Axial chest CT slice 222 of 326 (counted from the lowest slice); tube voltage 120 kVp, convolution kernel B45f; slices 1.00 mm thick, image width 330 mm.
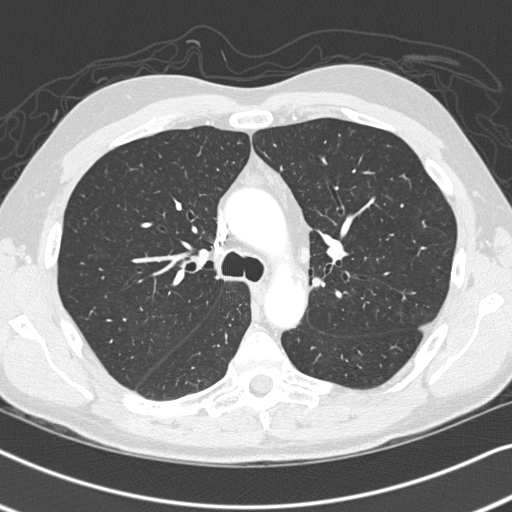
Pulmonary nodule at left=313, top=277, right=322, bottom=286 (box = the union of the readers' outlines on this slice), outlined by two of the four readers; the two outlines give a longest diameter on this slice of 6.3 mm. The readers' ratings, as ranges where they differ, for the whole nodule: texture 5/5 (solid), both readers agreeing; margin 5/5 (circumscribed) from both readers; sphericity from 3/5 (ovoid) to 5/5 (round) across the two readers; calcification absent from both readers; internal structure soft tissue, both readers agreeing; subtlety from 3/5 to 4/5 across the two readers; malignancy likelihood from 2/5 to 3/5 across the two readers. Scale key (1–5): texture non-solid→solid, margin indistinct→circumscribed, sphericity linear→round, subtlety extremely subtle→obvious, malignancy likelihood highly unlikely→highly suspicious of cancer. Box edges are in pixels from the top-left corner of the image.